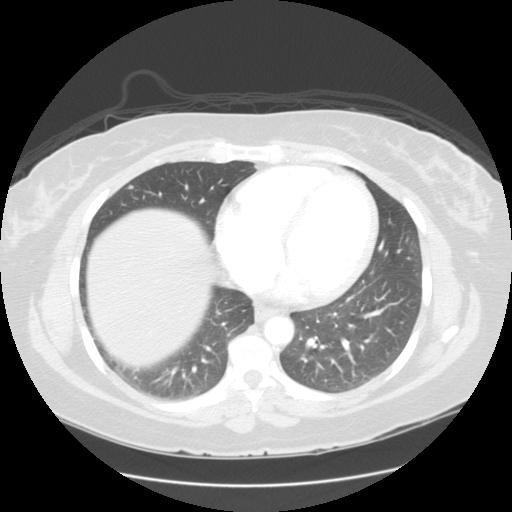
One axial slice (70 of 133, counting up from the lowest) of a chest CT acquired at 120 kVp with the STANDARD kernel; the image is 380 mm wide and the slice is 2.50 mm thick.
Pulmonary nodule at left=128, top=185, right=134, bottom=189 (box = the union of the readers' outlines on this slice), outlined by two of the four readers; median longest diameter on this slice 5.0 mm (readers' outlines 5.0 mm). Median ratings and the readers' spread, for the whole nodule: texture 5/5 (solid) from both readers; margin 4.5/5 at the median of two readers, spread 4/5 to 5/5 (circumscribed); sphericity 3/5 (ovoid) at the median of two readers, spread 2/5 to 4/5; calcification absent from both readers; internal structure soft tissue from both readers; subtlety 2/5 from both readers; median malignancy likelihood 2.5/5 (readers ranged 2–3). Scale key (1–5): texture non-solid→solid, margin indistinct→circumscribed, sphericity linear→round, subtlety extremely subtle→obvious, malignancy likelihood highly unlikely→highly suspicious of cancer. Box edges are in pixels from the top-left corner of the image.